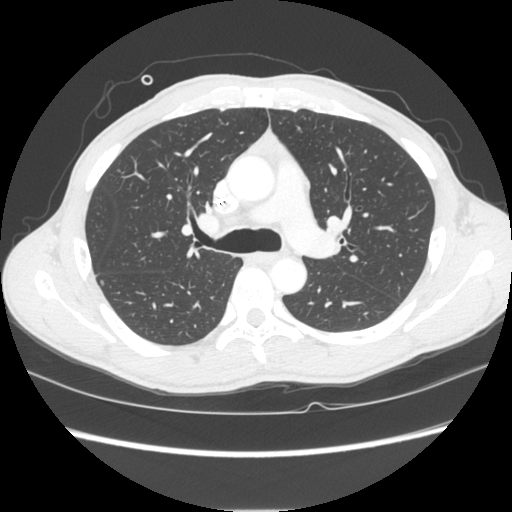
Axial chest CT slice 167 of 261 (counted from the lowest slice); tube voltage 120 kVp, convolution kernel STANDARD; slices 1.25 mm thick, image width 350 mm.
Pulmonary nodule at left=100, top=280, right=104, bottom=286 (box = the union of the readers' outlines on this slice), outlined by two of the four readers; the two outlines give a longest diameter on this slice between 3.7 and 4.9 mm. Ratings across the readers, for the whole nodule: texture 5/5 (solid), both readers agreeing; margin 5/5 (circumscribed), both readers agreeing; sphericity from 3/5 (ovoid) to 4/5 across the two readers; calcification absent, both readers agreeing; internal structure soft tissue from both readers; subtlety 3–4/5 (the readers disagree); malignancy likelihood rated between 2 and 3 out of 5 by the two readers. Scale key (1–5): texture non-solid→solid, margin indistinct→circumscribed, sphericity linear→round, subtlety extremely subtle→obvious, malignancy likelihood highly unlikely→highly suspicious of cancer. Box edges are in pixels from the top-left corner of the image.